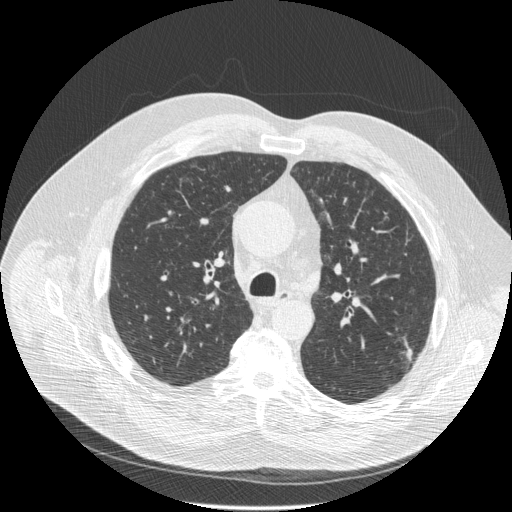
Chest CT, axial plane, 120 kVp, kernel STANDARD. Slice 333/516 from the bottom of the scan; thickness 1.25 mm; image width 420 mm.
Pulmonary nodule at left=404, top=337, right=413, bottom=361 (box = the union of the readers' outlines on this slice), outlined by three of the four readers, two of them on this slice; median longest diameter on this slice 14.3 mm (readers' outlines 8.4–20.3 mm). Median ratings and the readers' spread, for the whole nodule: median texture 4/5 (readers ranged 3/5 (part-solid) to 5/5 (solid)); median margin 3/5 (readers ranged 3/5 to 4/5); sphericity 2/5, all three readers agreeing; calcification absent from all three readers; internal structure soft tissue, all three readers agreeing; subtlety 5/5, all three readers agreeing; malignancy likelihood 4/5, all three readers agreeing. Scale key (1–5): texture non-solid→solid, margin indistinct→circumscribed, sphericity linear→round, subtlety extremely subtle→obvious, malignancy likelihood highly unlikely→highly suspicious of cancer. Box edges are in pixels from the top-left corner of the image.